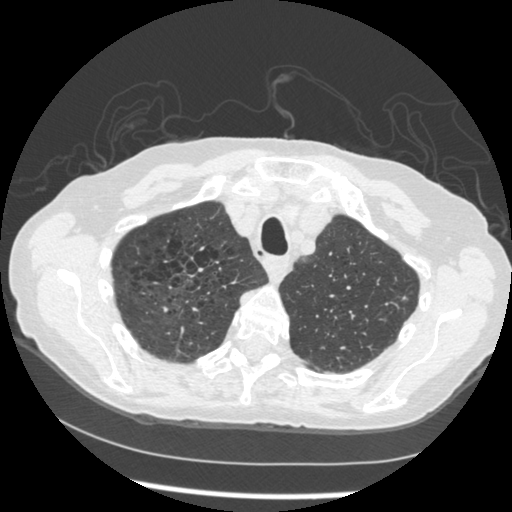
Chest CT, axial plane, 120 kVp, kernel STANDARD. Slice 380/461 from the bottom of the scan; thickness 1.25 mm; image width 330 mm.
Pulmonary nodule outlined by all four readers; box left=400, top=296, right=409, bottom=301 (the union of the readers' outlines on this slice); longest diameter on this slice 1.8–6.1 mm across the four outlines. Ratings across the readers, for the whole nodule: texture from 3/5 (part-solid) to 5/5 (solid) across the four readers; margin from 2/5 to 5/5 (circumscribed) across the four readers; sphericity from 2/5 to 5/5 (round) across the four readers; calcification absent from all four readers; internal structure soft tissue from all four readers; subtlety 3–5/5 (the readers disagree); malignancy likelihood 2–4/5 (the readers disagree). Scale key (1–5): texture non-solid→solid, margin indistinct→circumscribed, sphericity linear→round, subtlety extremely subtle→obvious, malignancy likelihood highly unlikely→highly suspicious of cancer. Box edges are in pixels from the top-left corner of the image.